One axial slice (124 of 154, counting up from the lowest) of a chest CT acquired at 120 kVp with the STANDARD kernel; the image is 340 mm wide and the slice is 2.50 mm thick.
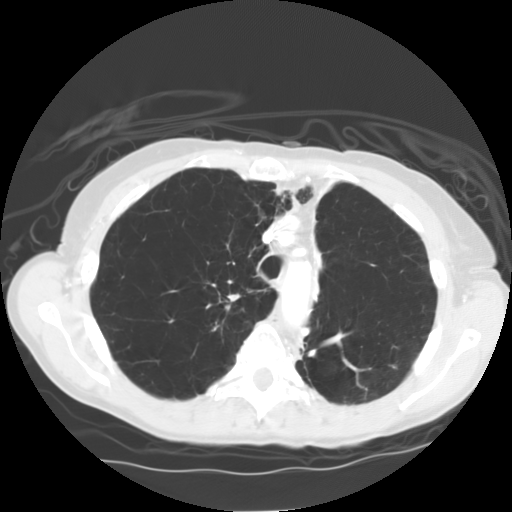
Pulmonary nodule at left=228, top=294, right=240, bottom=301 (box = that reader's outline on this slice), outlined by one of the four readers; longest diameter on this slice 8.2 mm. Ratings by that reader, for the whole nodule: texture 5/5 (solid); margin 4/5; sphericity 4/5; calcification absent; internal structure soft tissue; subtlety 3/5; malignancy likelihood 3/5. Scale key (1–5): texture non-solid→solid, margin indistinct→circumscribed, sphericity linear→round, subtlety extremely subtle→obvious, malignancy likelihood highly unlikely→highly suspicious of cancer. Box edges are in pixels from the top-left corner of the image.